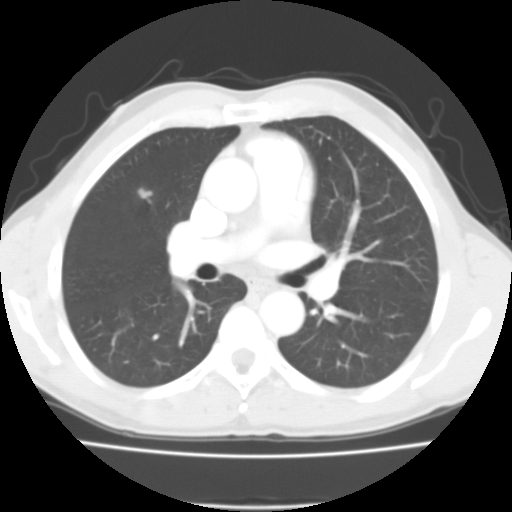
Axial chest CT slice 62 of 104 (counted from the lowest slice); tube voltage 135 kVp, convolution kernel FC01; slices 3.00 mm thick, image width 318 mm.
Pulmonary nodule at left=137, top=187, right=154, bottom=205 (box = the union of the readers' outlines on this slice), outlined by three of the four readers; median longest diameter on this slice 11.7 mm (readers' outlines 10.2–13.3 mm). Median ratings and the readers' spread, for the whole nodule: texture 5/5 (solid) at the median of three readers, spread 3/5 (part-solid) to 5/5 (solid); median margin 4/5 (readers ranged 2/5 to 4/5); sphericity 3/5 (ovoid) at the median of three readers, spread 2/5 to 4/5; calcification absent from all three readers; internal structure soft tissue, all three readers agreeing; median subtlety 4/5 (readers ranged 3–5); median malignancy likelihood 3/5 (readers ranged 1–4). Scale key (1–5): texture non-solid→solid, margin indistinct→circumscribed, sphericity linear→round, subtlety extremely subtle→obvious, malignancy likelihood highly unlikely→highly suspicious of cancer. Box edges are in pixels from the top-left corner of the image.